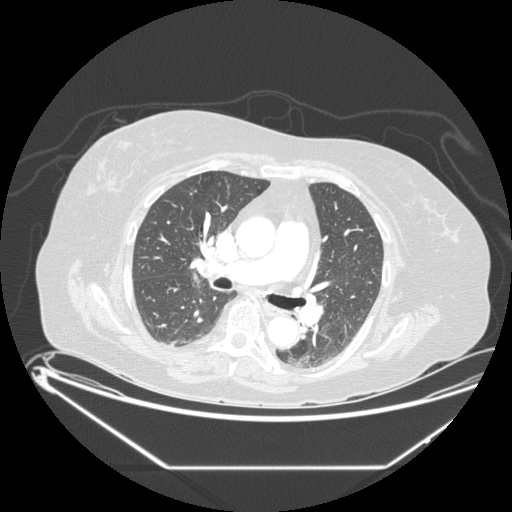
Axial slice 117 of 197 of a chest CT (slice 1 is the lowest), reconstructed with the STANDARD kernel at 120 kVp; 1.25 mm slice thickness and 440 mm image width.
None of the four readers outlined a nodule of 3 mm or more on this slice.